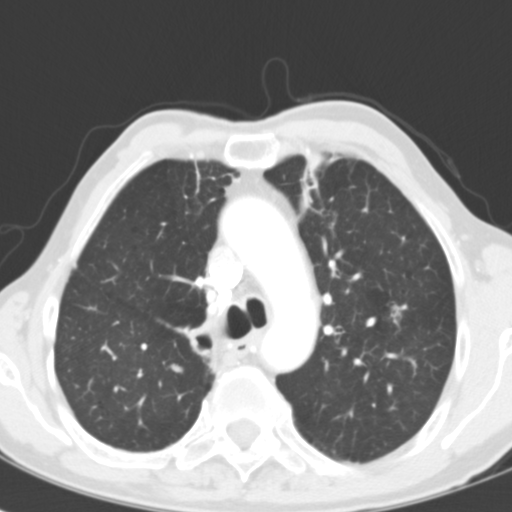
Axial chest CT slice 80 of 116 (counted from the lowest slice); 3.00 mm thick, image width 280 mm. Pulmonary nodule at left=170, top=363, right=184, bottom=373 (box = the union of the readers' outlines on this slice), outlined by two of the four readers; median longest diameter on this slice 7.9 mm (readers' outlines 7.4–8.3 mm). Median ratings and the readers' spread, for the whole nodule: texture 5/5 (solid) from both readers; margin 4/5, both readers agreeing; sphericity 3/5 (ovoid) from both readers; calcification absent, both readers agreeing; internal structure soft tissue from both readers; median subtlety 3.5/5 (readers ranged 2–5); median malignancy likelihood 3.5/5 (readers ranged 3–4). Scale key (1–5): texture non-solid→solid, margin indistinct→circumscribed, sphericity linear→round, subtlety extremely subtle→obvious, malignancy likelihood highly unlikely→highly suspicious of cancer. Box edges are in pixels from the top-left corner of the image.
Acquired at 120 kVp and reconstructed with the B31f kernel.